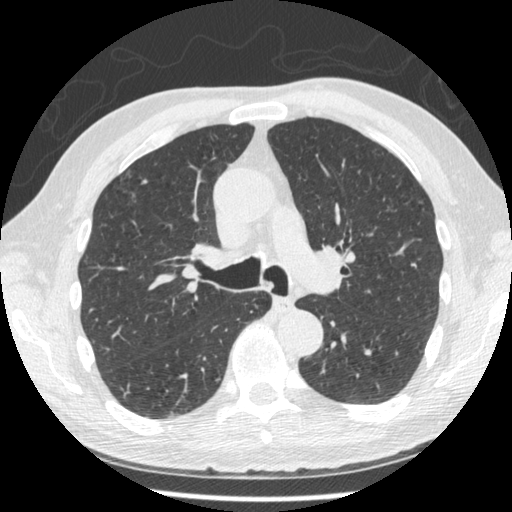
Axial slice 302 of 481 of a chest CT (slice 1 is the lowest), reconstructed with the STANDARD kernel at 120 kVp; 1.25 mm slice thickness and 340 mm image width.
Pulmonary nodule, outlined by one of the four readers. Box on this slice left=123, top=391, right=129, bottom=401, that reader's outline on this slice; longest diameter on this slice 7.4 mm. Ratings by that reader, for the whole nodule: texture 5/5 (solid); margin 5/5 (circumscribed); sphericity 3/5 (ovoid); calcification absent; internal structure soft tissue; subtlety 4/5; malignancy likelihood 3/5. Scale key (1–5): texture non-solid→solid, margin indistinct→circumscribed, sphericity linear→round, subtlety extremely subtle→obvious, malignancy likelihood highly unlikely→highly suspicious of cancer. Box edges are in pixels from the top-left corner of the image.